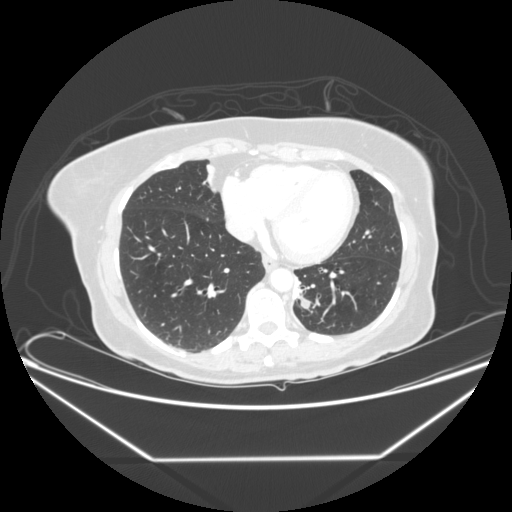
Axial chest CT slice 81 of 245 (counted from the lowest slice); 1.25 mm thick, image width 423 mm. Pulmonary nodule outlined by all four readers; box left=300, top=299, right=312, bottom=309 (the union of the readers' outlines on this slice); median longest diameter on this slice 9.5 mm (readers' outlines 8.9–10.1 mm). Median ratings and the readers' spread, for the whole nodule: texture 5/5 (solid), all four readers agreeing; median margin 4/5 (readers ranged 4/5 to 5/5 (circumscribed)); sphericity 4/5 at the median of four readers, spread 3/5 (ovoid) to 5/5 (round); calcification absent, all four readers agreeing; internal structure soft tissue from all four readers; median subtlety 3.5/5 (readers ranged 2–5); median malignancy likelihood 3/5 (readers ranged 3–4). Scale key (1–5): texture non-solid→solid, margin indistinct→circumscribed, sphericity linear→round, subtlety extremely subtle→obvious, malignancy likelihood highly unlikely→highly suspicious of cancer. Box edges are in pixels from the top-left corner of the image.
Tube voltage 120 kVp; convolution kernel STANDARD.